Axial slice 189 of 300 of a chest CT (slice 1 is the lowest), reconstructed with the D kernel at 120 kVp; 2.00 mm slice thickness and 347 mm image width.
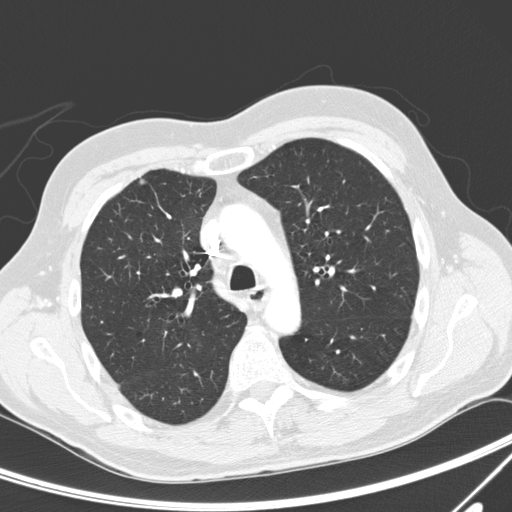
Pulmonary nodule, outlined by all four readers, three of them on this slice. Box on this slice left=139, top=179, right=146, bottom=185, the union of the readers' outlines on this slice; median longest diameter on this slice 4.9 mm (readers' outlines 4.9–5.3 mm). Median ratings and the readers' spread, for the whole nodule: texture 5/5 (solid) from all four readers; margin 5/5 (circumscribed) at the median of four readers, spread 4/5 to 5/5 (circumscribed); median sphericity 4.5/5 (readers ranged 3/5 (ovoid) to 5/5 (round)); calcification: solid calcification (three), absent (one); internal structure soft tissue from all four readers; subtlety 5/5 from all four readers; median malignancy likelihood 1/5 (readers ranged 1–3). Scale key (1–5): texture non-solid→solid, margin indistinct→circumscribed, sphericity linear→round, subtlety extremely subtle→obvious, malignancy likelihood highly unlikely→highly suspicious of cancer. Box edges are in pixels from the top-left corner of the image.